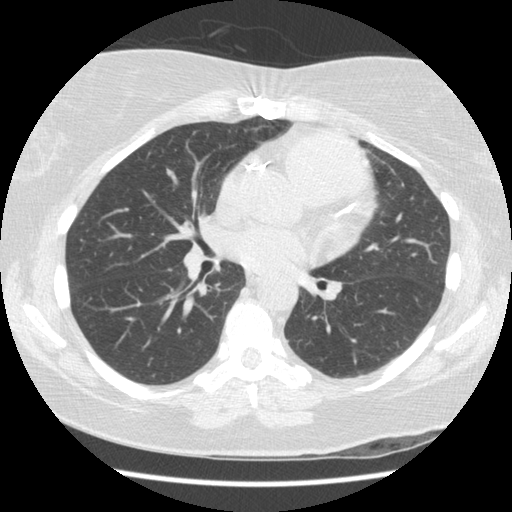
Axial slice 82 of 154 of a chest CT (slice 1 is the lowest), reconstructed with the STANDARD kernel at 120 kVp; 2.50 mm slice thickness and 330 mm image width.
None of the four readers outlined a nodule of 3 mm or more on this slice.